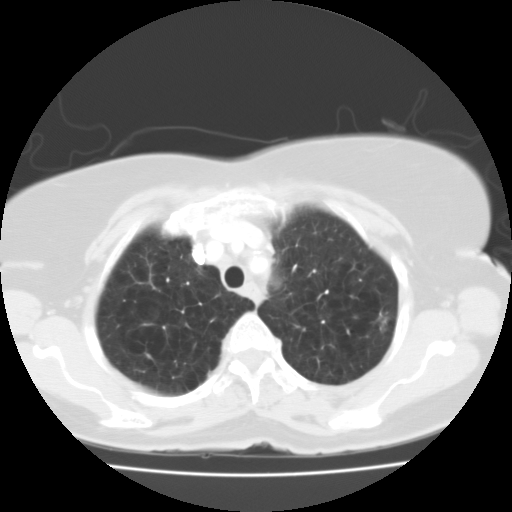
Chest CT, axial plane, 135 kVp, kernel FC01. Slice 98/118 from the bottom of the scan; thickness 3.00 mm; image width 340 mm.
Pulmonary nodule outlined by all four readers, three of them on this slice; box left=375, top=314, right=390, bottom=334 (the union of the readers' outlines on this slice); longest diameter on this slice 11.8 mm on average over the three outlines (9.7–12.8 mm). Ratings, by the readers' most common answer with dissent counted, for the whole nodule: texture 5/5 (solid) from all four readers; margin 4/5 by two of four readers; the rest gave 3/5 (one), 5/5 (circumscribed) (one); sphericity 4/5 by three of four readers; the rest gave 5/5 (round) (one); calcification absent, all four readers agreeing; internal structure soft tissue, all four readers agreeing; subtlety 5/5, all four readers agreeing; malignancy likelihood 5/5 by three of four readers; the rest gave 3/5 (one). Scale key (1–5): texture non-solid→solid, margin indistinct→circumscribed, sphericity linear→round, subtlety extremely subtle→obvious, malignancy likelihood highly unlikely→highly suspicious of cancer. Box edges are in pixels from the top-left corner of the image.